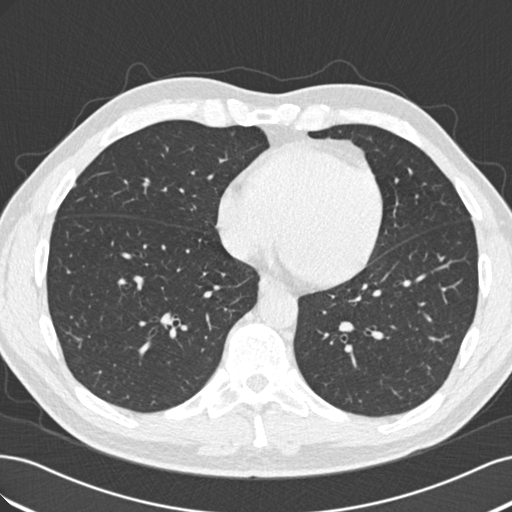
Axial chest CT slice 91 of 219 (counted from the lowest slice); tube voltage 120 kVp, convolution kernel B30f; slices 2.00 mm thick, image width 360 mm.
Pulmonary nodule at left=71, top=182, right=77, bottom=187 (box = that reader's outline on this slice), outlined by one of the four readers; longest diameter on this slice 4.7 mm. That reader's ratings, for the whole nodule: texture 5/5 (solid); margin 5/5 (circumscribed); sphericity 3/5 (ovoid); calcification absent; internal structure soft tissue; subtlety 4/5; malignancy likelihood 1/5. Scale key (1–5): texture non-solid→solid, margin indistinct→circumscribed, sphericity linear→round, subtlety extremely subtle→obvious, malignancy likelihood highly unlikely→highly suspicious of cancer. Box edges are in pixels from the top-left corner of the image.